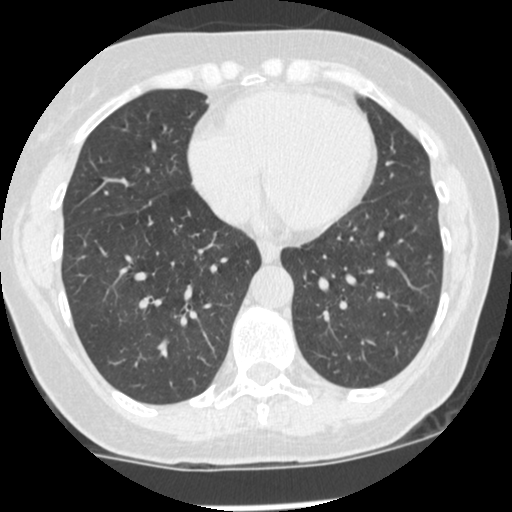
Axial chest CT slice 153 of 465 (counted from the lowest slice); tube voltage 120 kVp, convolution kernel STANDARD; slices 1.25 mm thick, image width 300 mm.
Pulmonary nodule outlined by one of the four readers; box left=427, top=255, right=432, bottom=259 (that reader's outline on this slice); longest diameter on this slice 3.2 mm. That reader's ratings, for the whole nodule: texture 5/5 (solid); margin 5/5 (circumscribed); sphericity 5/5 (round); calcification absent; internal structure soft tissue; subtlety 5/5; malignancy likelihood 3/5. Scale key (1–5): texture non-solid→solid, margin indistinct→circumscribed, sphericity linear→round, subtlety extremely subtle→obvious, malignancy likelihood highly unlikely→highly suspicious of cancer. Box edges are in pixels from the top-left corner of the image.